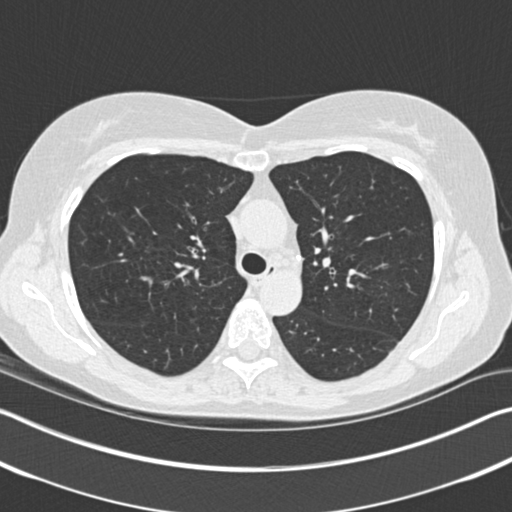
Axial chest CT slice 126 of 183 (counted from the lowest slice); 2.00 mm thick, image width 340 mm. This slice carries no reader outline of a nodule 3 mm or larger.
Acquired at 120 kVp and reconstructed with the B30f kernel.